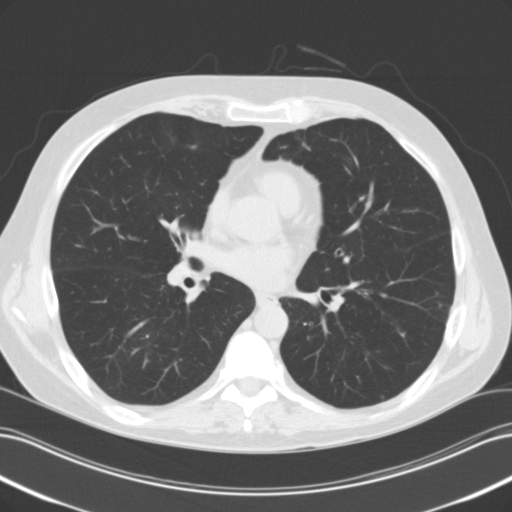
One axial slice (59 of 118, counting up from the lowest) of a chest CT acquired at 120 kVp with the B31f kernel; the image is 362 mm wide and the slice is 3.00 mm thick.
Pulmonary nodule outlined by two of the four readers; box left=380, top=394, right=385, bottom=399 (the union of the readers' outlines on this slice); the two outlines give a longest diameter on this slice between 1.0 and 4.5 mm. The readers' ratings, as ranges where they differ, for the whole nodule: texture from 4/5 to 5/5 (solid) across the two readers; margin from 3/5 to 5/5 (circumscribed) across the two readers; sphericity from 4/5 to 5/5 (round) across the two readers; calcification absent from both readers; internal structure soft tissue, both readers agreeing; subtlety 2–5/5 (the readers disagree); malignancy likelihood 2–3/5 (the readers disagree). Scale key (1–5): texture non-solid→solid, margin indistinct→circumscribed, sphericity linear→round, subtlety extremely subtle→obvious, malignancy likelihood highly unlikely→highly suspicious of cancer. Box edges are in pixels from the top-left corner of the image.